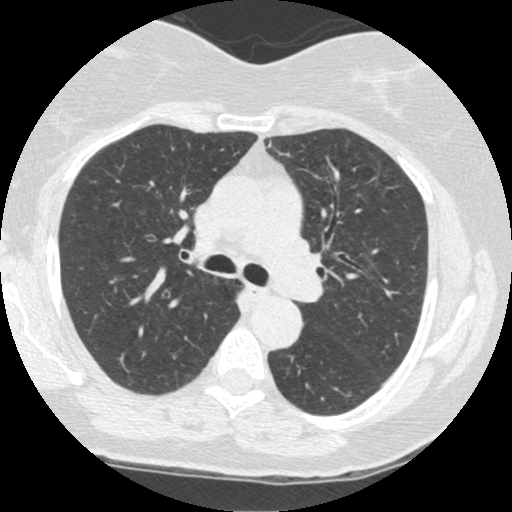
Slice 299/463 of a chest CT, counting up from the lowest; image width 300 mm, slice thickness 1.25 mm. None of the four readers outlined a nodule of 3 mm or more on this slice.
Scan settings: 120 kVp, STANDARD reconstruction kernel.